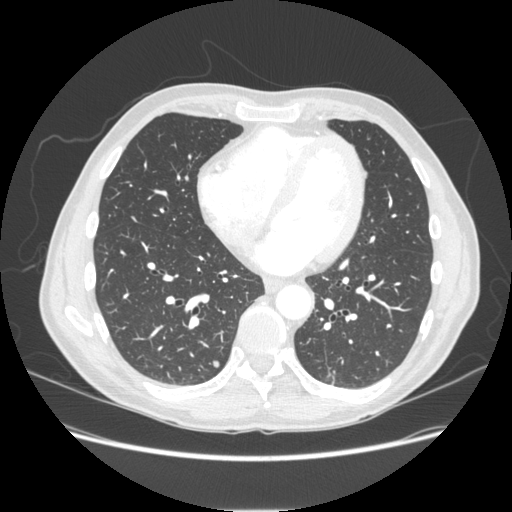
One axial slice (94 of 253, counting up from the lowest) of a chest CT acquired at 120 kVp with the STANDARD kernel; the image is 380 mm wide and the slice is 1.25 mm thick.
Pulmonary nodule outlined by all four readers; box left=211, top=360, right=219, bottom=369 (the union of the readers' outlines on this slice); longest diameter on this slice 6.4–8.0 mm across the four outlines. Ratings across the readers, for the whole nodule: texture 5/5 (solid), all four readers agreeing; margin from 4/5 to 5/5 (circumscribed) across the four readers; sphericity from 4/5 to 5/5 (round) across the four readers; calcification absent from all four readers; internal structure soft tissue, all four readers agreeing; subtlety 3–4/5 (the readers disagree); malignancy likelihood 2–4/5 (the readers disagree). Scale key (1–5): texture non-solid→solid, margin indistinct→circumscribed, sphericity linear→round, subtlety extremely subtle→obvious, malignancy likelihood highly unlikely→highly suspicious of cancer. Box edges are in pixels from the top-left corner of the image.